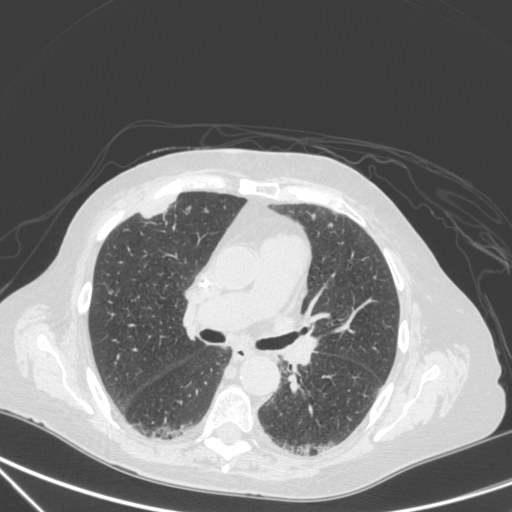
Chest CT, axial plane, 120 kVp, kernel C. Slice 189/350 from the bottom of the scan; thickness 1.50 mm; image width 371 mm.
Pulmonary nodule, outlined by one of the four readers. Box on this slice left=141, top=198, right=176, bottom=218, that reader's outline on this slice; longest diameter on this slice 27.9 mm. Ratings by that reader, for the whole nodule: texture 5/5 (solid); margin 4/5; sphericity 2/5; calcification absent; internal structure soft tissue; subtlety 5/5; malignancy likelihood 4/5. Scale key (1–5): texture non-solid→solid, margin indistinct→circumscribed, sphericity linear→round, subtlety extremely subtle→obvious, malignancy likelihood highly unlikely→highly suspicious of cancer. Box edges are in pixels from the top-left corner of the image.